One axial slice (371 of 481, counting up from the lowest) of a chest CT acquired at 120 kVp with the STANDARD kernel; the image is 360 mm wide and the slice is 1.25 mm thick.
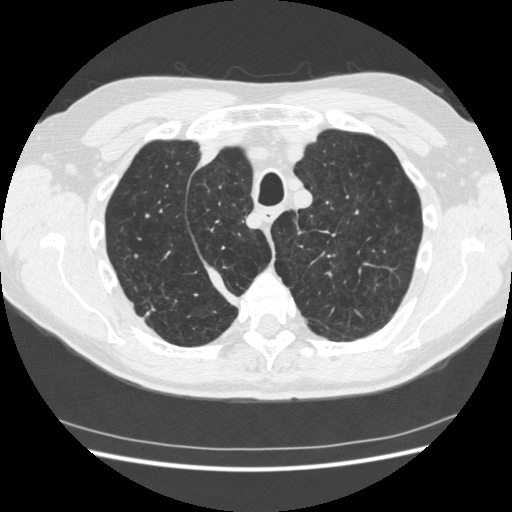
Pulmonary nodule at left=137, top=299, right=155, bottom=319 (box = the one reader's outline on this slice), outlined by all four readers, one of them on this slice; longest diameter on this slice 14.3 mm. The readers' prevailing ratings and who disagreed, for the whole nodule: most readers (three of four) put texture at 5/5 (solid), others 4/5 (one); margin split among the readers: 1/5 (indistinct) (one), 2/5 (one), 3/5 (one), 4/5 (one); sphericity split among the readers: 2/5 (one), 3/5 (ovoid) (one), 4/5 (one), 5/5 (round) (one); calcification absent from all four readers; internal structure soft tissue, all four readers agreeing; subtlety 5/5, all four readers agreeing; most readers (three of four) put malignancy likelihood at 5/5, others 4/5 (one). Scale key (1–5): texture non-solid→solid, margin indistinct→circumscribed, sphericity linear→round, subtlety extremely subtle→obvious, malignancy likelihood highly unlikely→highly suspicious of cancer. Box edges are in pixels from the top-left corner of the image.